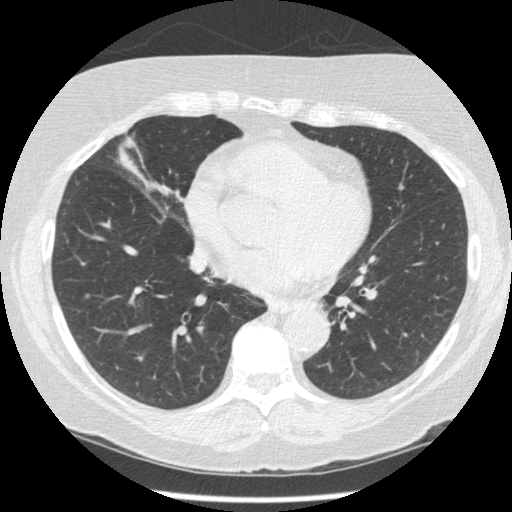
Axial chest CT slice 205 of 484 (counted from the lowest slice); 1.25 mm thick, image width 340 mm. Pulmonary nodule outlined by one of the four readers; box left=85, top=294, right=91, bottom=299 (that reader's outline on this slice); longest diameter on this slice 4.7 mm. Ratings by that reader, for the whole nodule: texture 5/5 (solid); margin 4/5; sphericity 5/5 (round); calcification absent; internal structure soft tissue; subtlety 5/5; malignancy likelihood 3/5. Scale key (1–5): texture non-solid→solid, margin indistinct→circumscribed, sphericity linear→round, subtlety extremely subtle→obvious, malignancy likelihood highly unlikely→highly suspicious of cancer. Box edges are in pixels from the top-left corner of the image.
Acquired at 120 kVp and reconstructed with the STANDARD kernel.